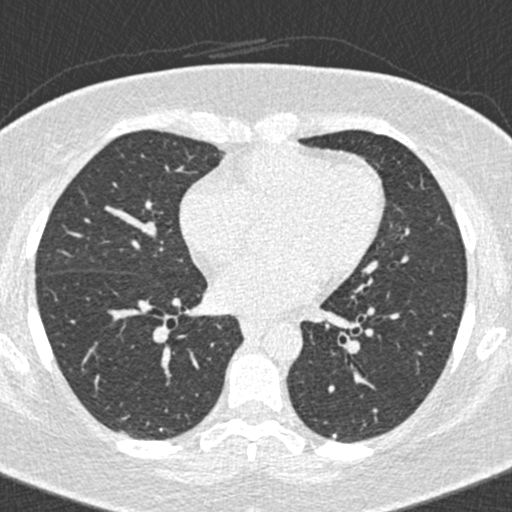
Axial slice 220 of 456 of a chest CT (slice 1 is the lowest), reconstructed with the B30f kernel at 120 kVp; 0.75 mm slice thickness and 286 mm image width.
Pulmonary nodule, outlined by one of the four readers. Box on this slice left=333, top=433, right=337, bottom=438, that reader's outline on this slice; longest diameter on this slice 3.0 mm. Ratings by that reader, for the whole nodule: texture 5/5 (solid); margin 5/5 (circumscribed); sphericity 5/5 (round); calcification solid calcification; internal structure soft tissue; subtlety 5/5; malignancy likelihood 1/5. Scale key (1–5): texture non-solid→solid, margin indistinct→circumscribed, sphericity linear→round, subtlety extremely subtle→obvious, malignancy likelihood highly unlikely→highly suspicious of cancer. Box edges are in pixels from the top-left corner of the image.